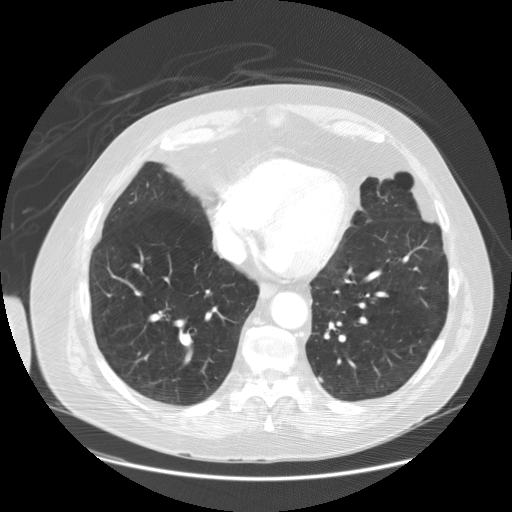
One axial slice (57 of 149, counting up from the lowest) of a chest CT acquired at 120 kVp with the STANDARD kernel; the image is 420 mm wide and the slice is 2.50 mm thick.
Pulmonary nodule, outlined by one of the four readers. Box on this slice left=318, top=377, right=323, bottom=383, that reader's outline on this slice; longest diameter on this slice 6.4 mm. Ratings by that reader, for the whole nodule: texture 4/5; margin 4/5; sphericity 1/5 (linear); calcification absent; internal structure soft tissue; subtlety 1/5; malignancy likelihood 3/5. Scale key (1–5): texture non-solid→solid, margin indistinct→circumscribed, sphericity linear→round, subtlety extremely subtle→obvious, malignancy likelihood highly unlikely→highly suspicious of cancer. Box edges are in pixels from the top-left corner of the image.